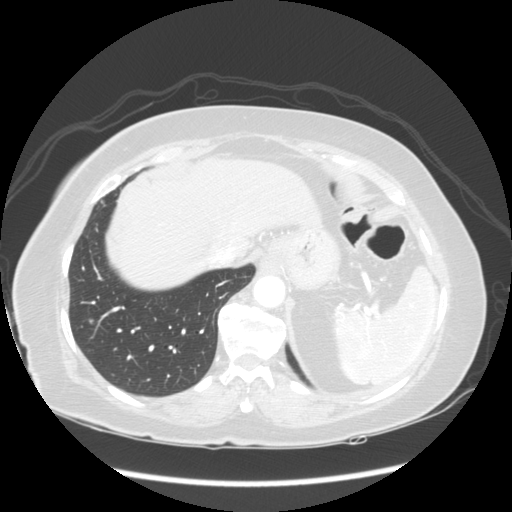
This is axial slice 52 of 141 (slice 1 is the lowest) of a chest CT; the image is 360 mm wide and the slice is 2.50 mm thick. Pulmonary nodule outlined by one of the four readers; box left=88, top=318, right=94, bottom=325 (that reader's outline on this slice); longest diameter on this slice 5.7 mm. That reader's ratings, for the whole nodule: texture 2/5; margin 2/5; sphericity 3/5 (ovoid); calcification absent; internal structure soft tissue; subtlety 4/5; malignancy likelihood 3/5. Scale key (1–5): texture non-solid→solid, margin indistinct→circumscribed, sphericity linear→round, subtlety extremely subtle→obvious, malignancy likelihood highly unlikely→highly suspicious of cancer. Box edges are in pixels from the top-left corner of the image.
Tube voltage 120 kVp; convolution kernel STANDARD.